Chest CT, axial plane, 140 kVp, kernel STANDARD. Slice 467/501 from the bottom of the scan; thickness 1.25 mm; image width 360 mm.
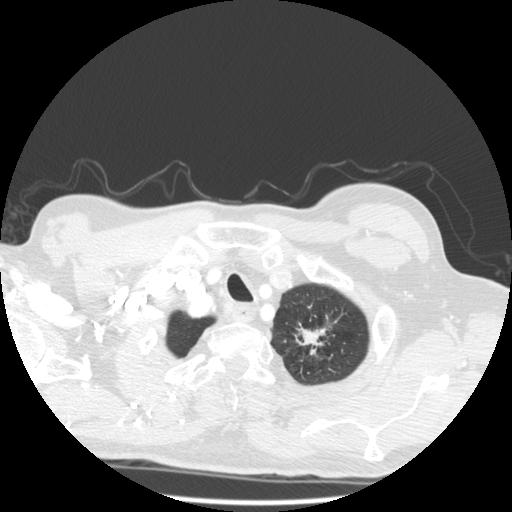
Pulmonary nodule, outlined by three of the four readers. Box on this slice left=294, top=322, right=327, bottom=356, the union of the readers' outlines on this slice; longest diameter on this slice 20.6 mm on average over the three outlines (15.6–27.0 mm). Ratings, by the readers' most common answer with dissent counted, for the whole nodule: most readers (two of three) put texture at 5/5 (solid), others 4/5 (one); margin split among the readers: 1/5 (indistinct) (one), 3/5 (one), 5/5 (circumscribed) (one); sphericity split among the readers: 2/5 (one), 3/5 (ovoid) (one), 5/5 (round) (one); calcification absent, all three readers agreeing; internal structure soft tissue, all three readers agreeing; subtlety 5/5 from all three readers; most readers (two of three) put malignancy likelihood at 5/5, others 4/5 (one). Scale key (1–5): texture non-solid→solid, margin indistinct→circumscribed, sphericity linear→round, subtlety extremely subtle→obvious, malignancy likelihood highly unlikely→highly suspicious of cancer. Box edges are in pixels from the top-left corner of the image.